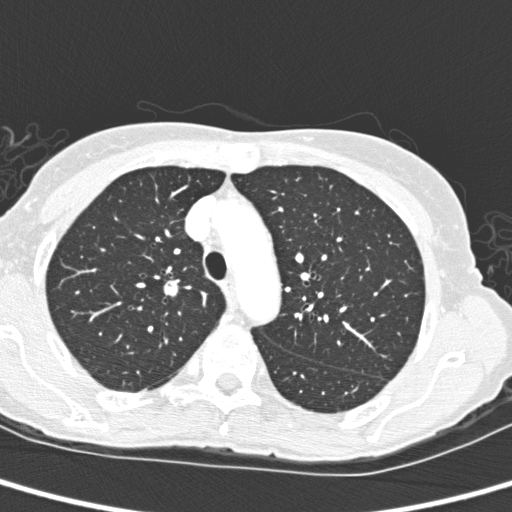
Axial slice 205 of 280 of a chest CT (slice 1 is the lowest), reconstructed with the D kernel at 120 kVp; 1.00 mm slice thickness and 289 mm image width.
Pulmonary nodule, outlined by all four readers. Box on this slice left=163, top=278, right=178, bottom=297, the union of the readers' outlines on this slice; the four outlines give a longest diameter on this slice between 8.9 and 11.6 mm. The readers' ratings, as ranges where they differ, for the whole nodule: texture from 4/5 to 5/5 (solid) across the four readers; margin from 4/5 to 5/5 (circumscribed) across the four readers; sphericity from 3/5 (ovoid) to 5/5 (round) across the four readers; calcification absent, all four readers agreeing; internal structure soft tissue, all four readers agreeing; subtlety 4–5/5 (the readers disagree); malignancy likelihood rated between 2 and 5 out of 5 by the four readers. Scale key (1–5): texture non-solid→solid, margin indistinct→circumscribed, sphericity linear→round, subtlety extremely subtle→obvious, malignancy likelihood highly unlikely→highly suspicious of cancer. Box edges are in pixels from the top-left corner of the image.